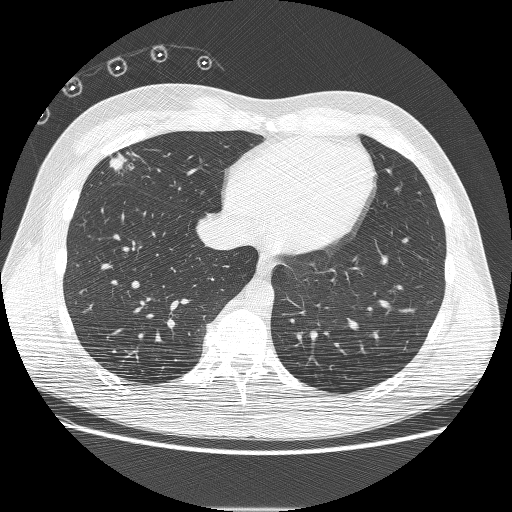
Axial chest CT slice 68 of 230 (counted from the lowest slice); 1.25 mm thick, image width 375 mm. Pulmonary nodule, outlined by all four readers. Box on this slice left=108, top=152, right=134, bottom=175, the union of the readers' outlines on this slice; median longest diameter on this slice 13.9 mm (readers' outlines 12.3–18.5 mm). Median ratings and the readers' spread, for the whole nodule: texture 5/5 (solid), all four readers agreeing; margin 4.5/5 at the median of four readers, spread 3/5 to 5/5 (circumscribed); sphericity 3.5/5 at the median of four readers, spread 3/5 (ovoid) to 4/5; calcification absent from all four readers; internal structure soft tissue from all four readers; subtlety 5/5, all four readers agreeing; malignancy likelihood 5/5 at the median of four readers, spread 4–5. Scale key (1–5): texture non-solid→solid, margin indistinct→circumscribed, sphericity linear→round, subtlety extremely subtle→obvious, malignancy likelihood highly unlikely→highly suspicious of cancer. Box edges are in pixels from the top-left corner of the image.
Tube voltage 120 kVp; convolution kernel BONE.